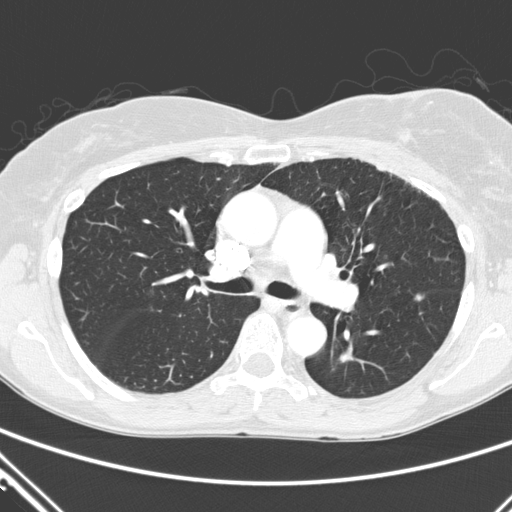
Slice 299/411 of a chest CT, counting up from the lowest; image width 335 mm, slice thickness 2.00 mm. Pulmonary nodule at left=340, top=354, right=350, bottom=362 (box = the union of the readers' outlines on this slice), outlined by two of the four readers; longest diameter on this slice 6.5 mm on average over the two outlines (6.4–6.6 mm). The readers' prevailing ratings and who disagreed, for the whole nodule: texture split among the readers: 3/5 (part-solid) (one), 4/5 (one); margin 2/5 from both readers; sphericity 3/5 (ovoid), both readers agreeing; calcification absent from both readers; internal structure soft tissue from both readers; subtlety 3/5, both readers agreeing; malignancy likelihood split among the readers: 1/5 (one), 3/5 (one). Scale key (1–5): texture non-solid→solid, margin indistinct→circumscribed, sphericity linear→round, subtlety extremely subtle→obvious, malignancy likelihood highly unlikely→highly suspicious of cancer. Box edges are in pixels from the top-left corner of the image.
Acquired at 120 kVp and reconstructed with the D kernel.